Axial slice 403 of 458 of a chest CT (slice 1 is the lowest), reconstructed with the STANDARD kernel at 120 kVp; 1.25 mm slice thickness and 300 mm image width.
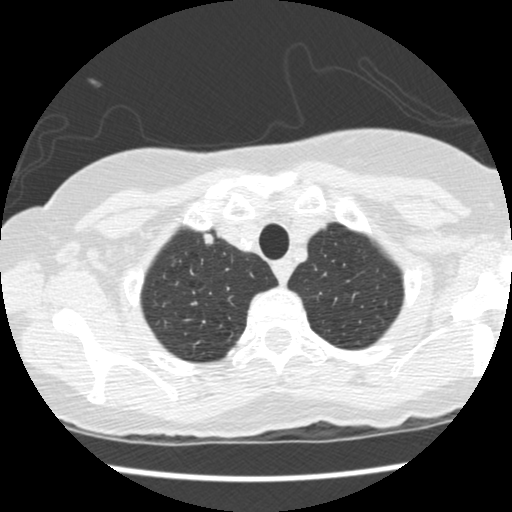
Pulmonary nodule outlined by all four readers; box left=202, top=233, right=214, bottom=246 (the union of the readers' outlines on this slice); the four outlines give a longest diameter on this slice between 6.9 and 8.3 mm. Ratings across the readers, for the whole nodule: texture from 4/5 to 5/5 (solid) across the four readers; margin from 4/5 to 5/5 (circumscribed) across the four readers; sphericity from 3/5 (ovoid) to 5/5 (round) across the four readers; calcification absent, all four readers agreeing; internal structure soft tissue from all four readers; subtlety rated between 4 and 5 out of 5 by the four readers; malignancy likelihood from 2/5 to 4/5 across the four readers. Scale key (1–5): texture non-solid→solid, margin indistinct→circumscribed, sphericity linear→round, subtlety extremely subtle→obvious, malignancy likelihood highly unlikely→highly suspicious of cancer. Box edges are in pixels from the top-left corner of the image.